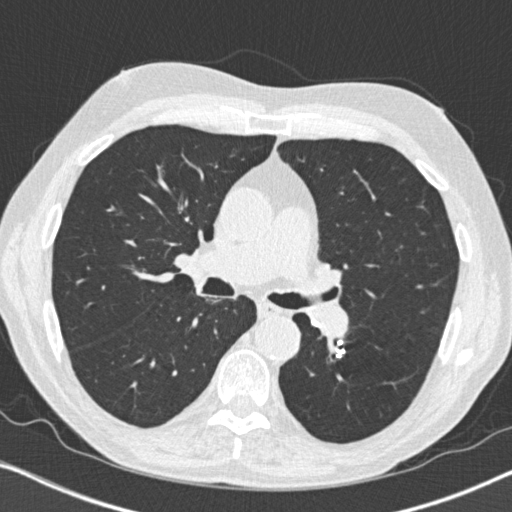
One axial slice (468 of 764, counting up from the lowest) of a chest CT acquired at 120 kVp with the B31f kernel; the image is 331 mm wide and the slice is 1.00 mm thick.
Pulmonary nodule, outlined by one of the four readers. Box on this slice left=335, top=349, right=345, bottom=357, that reader's outline on this slice; longest diameter on this slice 6.9 mm. Ratings by that reader, for the whole nodule: texture 5/5 (solid); margin 5/5 (circumscribed); sphericity 3/5 (ovoid); calcification solid calcification; internal structure soft tissue; subtlety 5/5; malignancy likelihood 1/5. Scale key (1–5): texture non-solid→solid, margin indistinct→circumscribed, sphericity linear→round, subtlety extremely subtle→obvious, malignancy likelihood highly unlikely→highly suspicious of cancer. Box edges are in pixels from the top-left corner of the image.